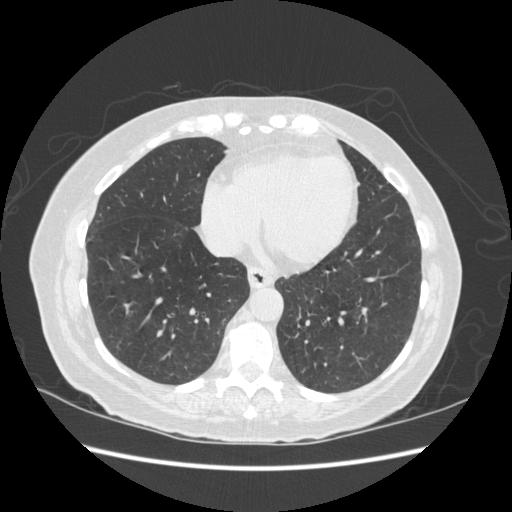
This is axial slice 170 of 513 (slice 1 is the lowest) of a chest CT; the image is 360 mm wide and the slice is 1.25 mm thick. Pulmonary nodule, outlined by two of the four readers. Box on this slice left=156, top=329, right=163, bottom=338, the union of the readers' outlines on this slice; longest diameter on this slice 6.3 mm on average over the two outlines (6.0–6.6 mm). The readers' prevailing ratings and who disagreed, for the whole nodule: texture split among the readers: 4/5 (one), 5/5 (solid) (one); margin 4/5, both readers agreeing; sphericity split among the readers: 2/5 (one), 4/5 (one); calcification absent, both readers agreeing; internal structure soft tissue, both readers agreeing; subtlety 2/5 from both readers; malignancy likelihood split among the readers: 1/5 (one), 2/5 (one). Scale key (1–5): texture non-solid→solid, margin indistinct→circumscribed, sphericity linear→round, subtlety extremely subtle→obvious, malignancy likelihood highly unlikely→highly suspicious of cancer. Box edges are in pixels from the top-left corner of the image.
Scan settings: 120 kVp, STANDARD reconstruction kernel.